Axial slice 84 of 140 of a chest CT (slice 1 is the lowest), reconstructed with the STANDARD kernel at 120 kVp; 2.50 mm slice thickness and 420 mm image width.
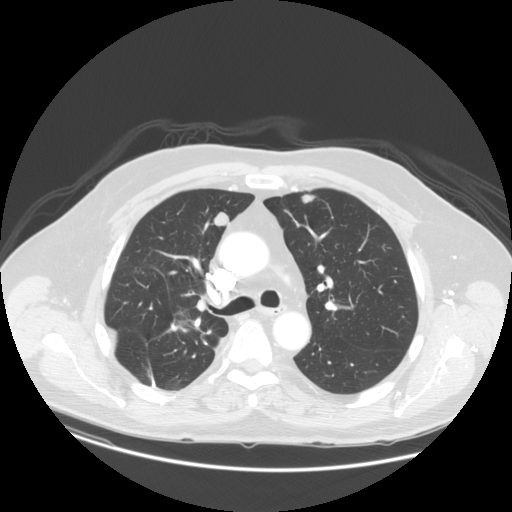
Two pulmonary nodules are outlined on this slice; from the image's left to its right: (1) Pulmonary nodule at left=213, top=210, right=229, bottom=228 (box = the union of the readers' outlines on this slice), outlined by all four readers; median longest diameter on this slice 14.3 mm (readers' outlines 13.6–14.9 mm). Median ratings and the readers' spread, for the whole nodule: texture 5/5 (solid) from all four readers; margin 5/5 (circumscribed), all four readers agreeing; sphericity 4.5/5 at the median of four readers, spread 4/5 to 5/5 (round); calcification absent from all four readers; internal structure soft tissue, all four readers agreeing; median subtlety 4/5 (readers ranged 3–5); malignancy likelihood 3.5/5 at the median of four readers, spread 2–5. (2) Pulmonary nodule outlined by all four readers; box left=300, top=194, right=316, bottom=204 (the union of the readers' outlines on this slice); longest diameter on this slice 12.5 mm on average over the four outlines (11.4–13.4 mm). Ratings, by the readers' most common answer with dissent counted, for the whole nodule: most readers (three of four) put texture at 5/5 (solid), others 4/5 (one); margin 4/5 by two of four readers; the rest gave 3/5 (one), 5/5 (circumscribed) (one); sphericity split among the readers: 2/5 (one), 3/5 (ovoid) (one), 4/5 (one), 5/5 (round) (one); calcification absent from all four readers; internal structure soft tissue from all four readers; subtlety split among the readers: 3/5 (two), 4/5 (two); malignancy likelihood 4/5 by two of four readers; the rest gave 2/5 (one), 3/5 (one). Scale key (1–5): texture non-solid→solid, margin indistinct→circumscribed, sphericity linear→round, subtlety extremely subtle→obvious, malignancy likelihood highly unlikely→highly suspicious of cancer. Box edges are in pixels from the top-left corner of the image.